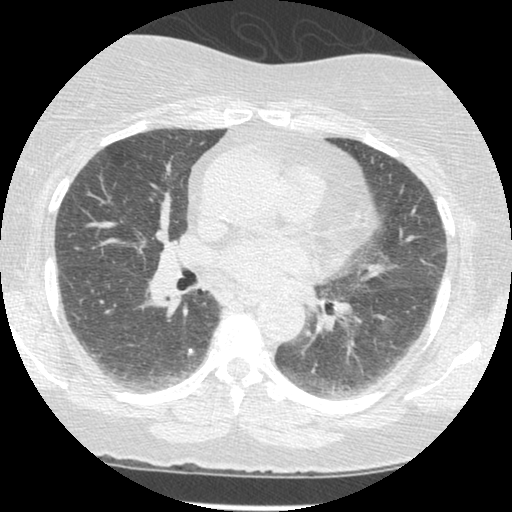
Chest CT, axial plane, 120 kVp, kernel STANDARD. Slice 176/381 from the bottom of the scan; thickness 1.25 mm; image width 320 mm.
Pulmonary nodule, outlined by two of the four readers. Box on this slice left=188, top=349, right=192, bottom=352, the union of the readers' outlines on this slice; longest diameter on this slice 2.9 mm on average over the two outlines (2.7–3.1 mm). Ratings, by the readers' most common answer with dissent counted, for the whole nodule: texture 5/5 (solid) from both readers; margin split among the readers: 4/5 (one), 5/5 (circumscribed) (one); sphericity 5/5 (round) from both readers; calcification solid calcification, both readers agreeing; internal structure soft tissue from both readers; subtlety split among the readers: 2/5 (one), 5/5 (one); malignancy likelihood 1/5 from both readers. Scale key (1–5): texture non-solid→solid, margin indistinct→circumscribed, sphericity linear→round, subtlety extremely subtle→obvious, malignancy likelihood highly unlikely→highly suspicious of cancer. Box edges are in pixels from the top-left corner of the image.